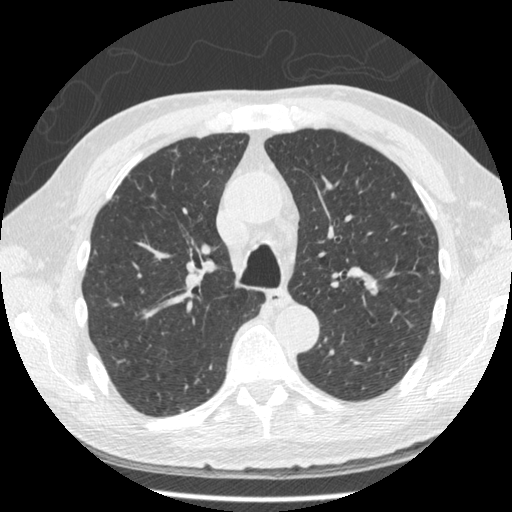
Axial chest CT slice 323 of 481 (counted from the lowest slice); 1.25 mm thick, image width 340 mm. Two pulmonary nodules on this slice, listed from the image's left to its right. (1) Pulmonary nodule outlined by two of the four readers; box left=149, top=194, right=156, bottom=208 (the union of the readers' outlines on this slice); longest diameter on this slice 5.4–9.4 mm across the two outlines. The readers' ratings, as ranges where they differ, for the whole nodule: texture from 3/5 (part-solid) to 5/5 (solid) across the two readers; margin from 1/5 (indistinct) to 4/5 across the two readers; sphericity 2/5, both readers agreeing; calcification absent from both readers; internal structure soft tissue from both readers; subtlety from 2/5 to 4/5 across the two readers; malignancy likelihood from 1/5 to 4/5 across the two readers. (2) Pulmonary nodule at left=391, top=192, right=396, bottom=198 (box = that reader's outline on this slice), outlined by one of the four readers; longest diameter on this slice 4.5 mm. Ratings by that reader, for the whole nodule: texture 5/5 (solid); margin 5/5 (circumscribed); sphericity 4/5; calcification absent; internal structure soft tissue; subtlety 4/5; malignancy likelihood 3/5. Scale key (1–5): texture non-solid→solid, margin indistinct→circumscribed, sphericity linear→round, subtlety extremely subtle→obvious, malignancy likelihood highly unlikely→highly suspicious of cancer. Box edges are in pixels from the top-left corner of the image.
Acquired at 120 kVp and reconstructed with the STANDARD kernel.